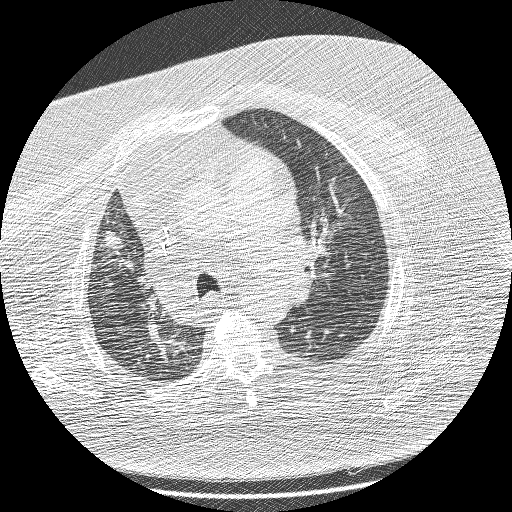
One axial slice (140 of 208, counting up from the lowest) of a chest CT acquired at 120 kVp with the BONE kernel; the image is 370 mm wide and the slice is 1.25 mm thick.
Pulmonary nodule, outlined by all four readers. Box on this slice left=103, top=230, right=125, bottom=253, the union of the readers' outlines on this slice; longest diameter on this slice 15.8–18.5 mm across the four outlines. Ratings across the readers, for the whole nodule: texture 5/5 (solid) from all four readers; margin from 1/5 (indistinct) to 3/5 across the four readers; sphericity from 3/5 (ovoid) to 4/5 across the four readers; calcification absent from all four readers; internal structure soft tissue from all four readers; subtlety 5/5 from all four readers; malignancy likelihood 5/5 from all four readers. Scale key (1–5): texture non-solid→solid, margin indistinct→circumscribed, sphericity linear→round, subtlety extremely subtle→obvious, malignancy likelihood highly unlikely→highly suspicious of cancer. Box edges are in pixels from the top-left corner of the image.